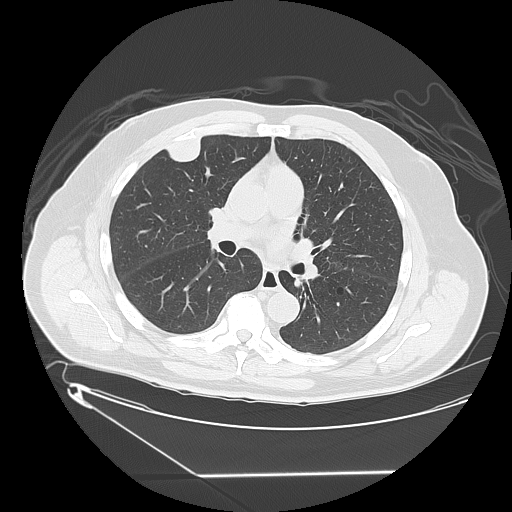
Slice 57/117 of a chest CT, counting up from the lowest; image width 460 mm, slice thickness 2.50 mm. Pulmonary nodule, outlined by three of the four readers. Box on this slice left=163, top=137, right=201, bottom=164, the union of the readers' outlines on this slice; median longest diameter on this slice 31.8 mm (readers' outlines 31.6–35.5 mm). Ratings, median across the readers with their spread, for the whole nodule: texture 5/5 (solid) from all three readers; margin 5/5 (circumscribed) from all three readers; sphericity 3/5 (ovoid) at the median of three readers, spread 3/5 (ovoid) to 5/5 (round); calcification absent, all three readers agreeing; internal structure soft tissue from all three readers; subtlety 5/5 at the median of three readers, spread 3–5; malignancy likelihood 2/5 at the median of three readers, spread 2–5. Scale key (1–5): texture non-solid→solid, margin indistinct→circumscribed, sphericity linear→round, subtlety extremely subtle→obvious, malignancy likelihood highly unlikely→highly suspicious of cancer. Box edges are in pixels from the top-left corner of the image.
Scan settings: 120 kVp, LUNG reconstruction kernel.